One axial slice (86 of 133, counting up from the lowest) of a chest CT acquired at 120 kVp with the STANDARD kernel; the image is 400 mm wide and the slice is 2.50 mm thick.
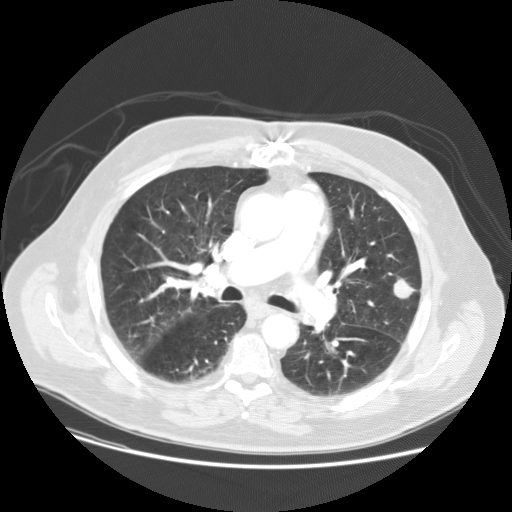
Pulmonary nodule outlined by all four readers; box left=393, top=275, right=416, bottom=299 (the union of the readers' outlines on this slice); the four outlines give a longest diameter on this slice between 17.3 and 19.8 mm. The readers' ratings, as ranges where they differ, for the whole nodule: texture 5/5 (solid), all four readers agreeing; margin from 4/5 to 5/5 (circumscribed) across the four readers; sphericity from 3/5 (ovoid) to 5/5 (round) across the four readers; calcification absent, all four readers agreeing; internal structure soft tissue, all four readers agreeing; subtlety from 3/5 to 5/5 across the four readers; malignancy likelihood from 2/5 to 5/5 across the four readers. Scale key (1–5): texture non-solid→solid, margin indistinct→circumscribed, sphericity linear→round, subtlety extremely subtle→obvious, malignancy likelihood highly unlikely→highly suspicious of cancer. Box edges are in pixels from the top-left corner of the image.